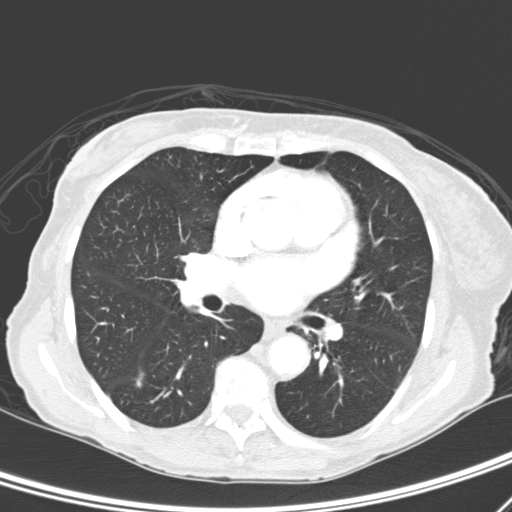
Axial chest CT slice 156 of 276 (counted from the lowest slice); tube voltage 120 kVp, convolution kernel D; slices 2.00 mm thick, image width 316 mm.
Pulmonary nodule at left=136, top=372, right=144, bottom=388 (box = the one reader's outline on this slice), outlined by two of the four readers, one of them on this slice; longest diameter on this slice 10.0 mm. Ratings, by the readers' most common answer with dissent counted, for the whole nodule: texture split among the readers: 2/5 (one), 3/5 (part-solid) (one); margin split among the readers: 1/5 (indistinct) (one), 2/5 (one); sphericity split among the readers: 2/5 (one), 3/5 (ovoid) (one); calcification absent, both readers agreeing; internal structure soft tissue from both readers; subtlety split among the readers: 4/5 (one), 5/5 (one); malignancy likelihood 3/5, both readers agreeing. Scale key (1–5): texture non-solid→solid, margin indistinct→circumscribed, sphericity linear→round, subtlety extremely subtle→obvious, malignancy likelihood highly unlikely→highly suspicious of cancer. Box edges are in pixels from the top-left corner of the image.